Axial chest CT slice 96 of 124 (counted from the lowest slice); tube voltage 135 kVp, convolution kernel FC01; slices 3.00 mm thick, image width 344 mm.
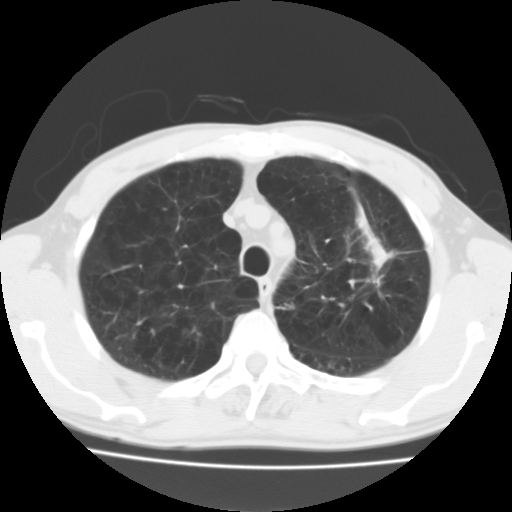
Pulmonary nodule outlined by one of the four readers; box left=373, top=249, right=394, bottom=269 (that reader's outline on this slice); longest diameter on this slice 16.6 mm. That reader's ratings, for the whole nodule: texture 5/5 (solid); margin 3/5; sphericity 2/5; calcification absent; internal structure soft tissue; subtlety 5/5; malignancy likelihood 3/5. Scale key (1–5): texture non-solid→solid, margin indistinct→circumscribed, sphericity linear→round, subtlety extremely subtle→obvious, malignancy likelihood highly unlikely→highly suspicious of cancer. Box edges are in pixels from the top-left corner of the image.